One axial slice (93 of 280, counting up from the lowest) of a chest CT acquired at 120 kVp with the B kernel; the image is 412 mm wide and the slice is 2.00 mm thick.
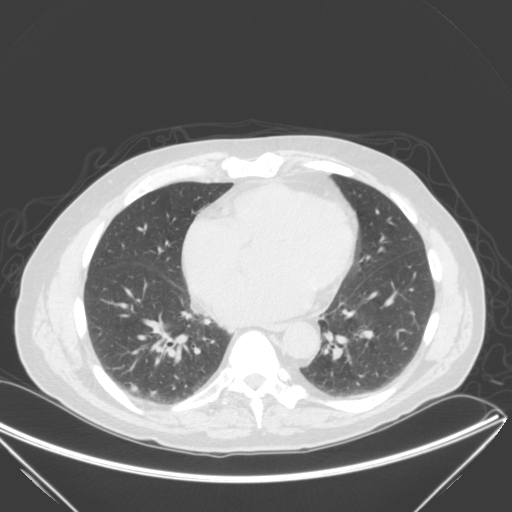
Pulmonary nodule outlined by all four readers; box left=130, top=384, right=138, bottom=392 (the union of the readers' outlines on this slice); median longest diameter on this slice 7.0 mm (readers' outlines 5.1–7.4 mm). Median ratings and the readers' spread, for the whole nodule: texture 5/5 (solid) from all four readers; margin 4/5 at the median of four readers, spread 4/5 to 5/5 (circumscribed); median sphericity 5/5 (round) (readers ranged 4/5 to 5/5 (round)); calcification absent from all four readers; internal structure soft tissue, all four readers agreeing; subtlety 5/5 at the median of four readers, spread 4–5; median malignancy likelihood 3/5 (readers ranged 3–5). Scale key (1–5): texture non-solid→solid, margin indistinct→circumscribed, sphericity linear→round, subtlety extremely subtle→obvious, malignancy likelihood highly unlikely→highly suspicious of cancer. Box edges are in pixels from the top-left corner of the image.